Axial slice 154 of 312 of a chest CT (slice 1 is the lowest), reconstructed with the B45f kernel at 120 kVp; 1.00 mm slice thickness and 340 mm image width.
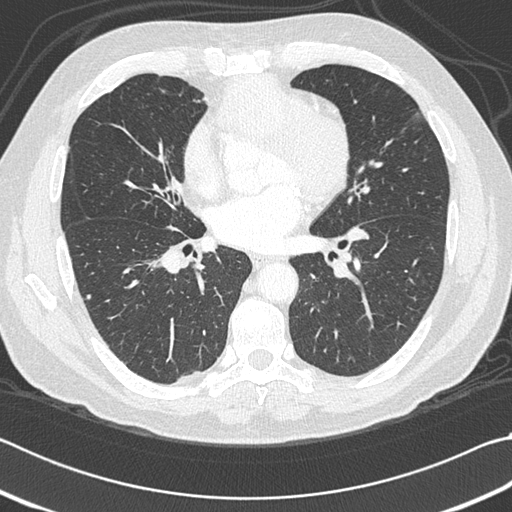
Pulmonary nodule, outlined by one of the four readers. Box on this slice left=358, top=166, right=364, bottom=173, that reader's outline on this slice; longest diameter on this slice 6.1 mm. That reader's ratings, for the whole nodule: texture 5/5 (solid); margin 3/5; sphericity 2/5; calcification absent; internal structure soft tissue; subtlety 1/5; malignancy likelihood 2/5. Scale key (1–5): texture non-solid→solid, margin indistinct→circumscribed, sphericity linear→round, subtlety extremely subtle→obvious, malignancy likelihood highly unlikely→highly suspicious of cancer. Box edges are in pixels from the top-left corner of the image.